One axial slice (65 of 253, counting up from the lowest) of a chest CT acquired at 120 kVp with the STANDARD kernel; the image is 380 mm wide and the slice is 1.25 mm thick.
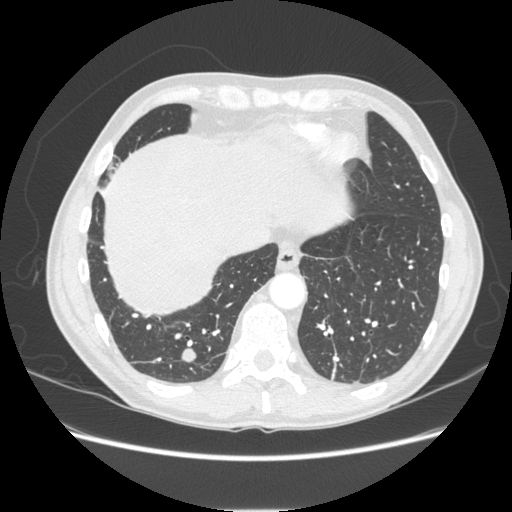
Pulmonary nodule, outlined by all four readers. Box on this slice left=181, top=348, right=196, bottom=363, the union of the readers' outlines on this slice; the four outlines give a longest diameter on this slice between 11.7 and 13.0 mm. Ratings across the readers, for the whole nodule: texture 5/5 (solid) from all four readers; margin 5/5 (circumscribed), all four readers agreeing; sphericity from 4/5 to 5/5 (round) across the four readers; calcification absent, all four readers agreeing; internal structure soft tissue, all four readers agreeing; subtlety rated between 3 and 5 out of 5 by the four readers; malignancy likelihood from 2/5 to 5/5 across the four readers. Scale key (1–5): texture non-solid→solid, margin indistinct→circumscribed, sphericity linear→round, subtlety extremely subtle→obvious, malignancy likelihood highly unlikely→highly suspicious of cancer. Box edges are in pixels from the top-left corner of the image.